Axial slice 225 of 509 of a chest CT (slice 1 is the lowest), reconstructed with the STANDARD kernel at 120 kVp; 1.25 mm slice thickness and 360 mm image width.
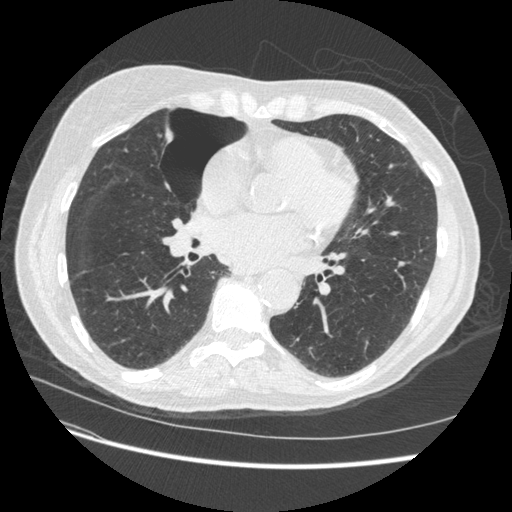
Pulmonary nodule, outlined by three of the four readers. Box on this slice left=397, top=261, right=406, bottom=268, the union of the readers' outlines on this slice; median longest diameter on this slice 6.6 mm (readers' outlines 4.1–6.6 mm). Ratings, median across the readers with their spread, for the whole nodule: texture 5/5 (solid) at the median of three readers, spread 4/5 to 5/5 (solid); margin 4/5 at the median of three readers, spread 3/5 to 5/5 (circumscribed); median sphericity 3/5 (ovoid) (readers ranged 2/5 to 4/5); calcification absent from all three readers; internal structure soft tissue from all three readers; subtlety 4/5, all three readers agreeing; median malignancy likelihood 3/5 (readers ranged 2–4). Scale key (1–5): texture non-solid→solid, margin indistinct→circumscribed, sphericity linear→round, subtlety extremely subtle→obvious, malignancy likelihood highly unlikely→highly suspicious of cancer. Box edges are in pixels from the top-left corner of the image.